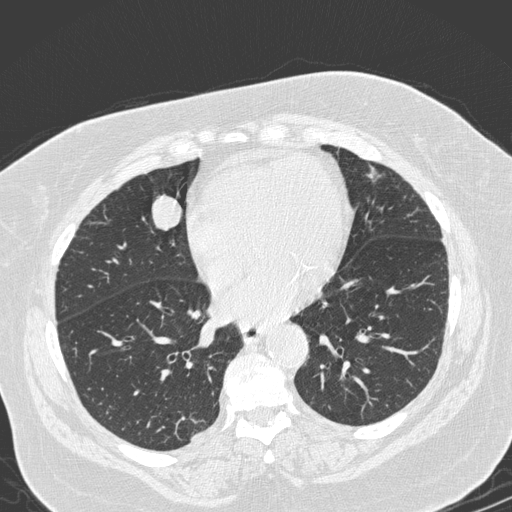
Axial slice 86 of 280 of a chest CT (slice 1 is the lowest), reconstructed with the D kernel at 120 kVp; 1.00 mm slice thickness and 341 mm image width.
Pulmonary nodule, outlined by all four readers. Box on this slice left=150, top=194, right=182, bottom=231, the union of the readers' outlines on this slice; median longest diameter on this slice 24.2 mm (readers' outlines 23.0–25.0 mm). Median ratings and the readers' spread, for the whole nodule: texture 5/5 (solid), all four readers agreeing; margin 4.5/5 at the median of four readers, spread 4/5 to 5/5 (circumscribed); sphericity 4.5/5 at the median of four readers, spread 3/5 (ovoid) to 5/5 (round); calcification absent, all four readers agreeing; internal structure soft tissue, all four readers agreeing; subtlety 5/5, all four readers agreeing; median malignancy likelihood 4.5/5 (readers ranged 2–5). Scale key (1–5): texture non-solid→solid, margin indistinct→circumscribed, sphericity linear→round, subtlety extremely subtle→obvious, malignancy likelihood highly unlikely→highly suspicious of cancer. Box edges are in pixels from the top-left corner of the image.